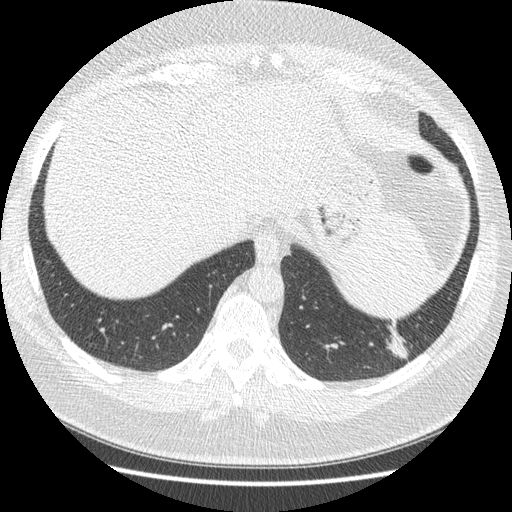
One axial slice (60 of 421, counting up from the lowest) of a chest CT acquired at 120 kVp with the STANDARD kernel; the image is 360 mm wide and the slice is 1.25 mm thick.
Pulmonary nodule, outlined four times (the source holds four more outlines, not used). Box on this slice left=385, top=319, right=409, bottom=361, the union of the readers' outlines on this slice; longest diameter on this slice 29.0 mm on average over the four outlines (28.0–29.8 mm). Ratings, by the readers' most common answer with dissent counted, for the whole nodule: most readers (three of four) put texture at 5/5 (solid), others 4/5 (one); margin 4/5 by three of four readers; the rest gave 3/5 (one); sphericity 2/5 by two of four readers; the rest gave 3/5 (ovoid) (one), 4/5 (one); calcification absent, all four readers agreeing; internal structure soft tissue, all four readers agreeing; subtlety 5/5 by three of four readers; the rest gave 4/5 (one); malignancy likelihood split among the readers: 2/5 (one), 3/5 (one), 4/5 (one), 5/5 (one). Scale key (1–5): texture non-solid→solid, margin indistinct→circumscribed, sphericity linear→round, subtlety extremely subtle→obvious, malignancy likelihood highly unlikely→highly suspicious of cancer. Box edges are in pixels from the top-left corner of the image.